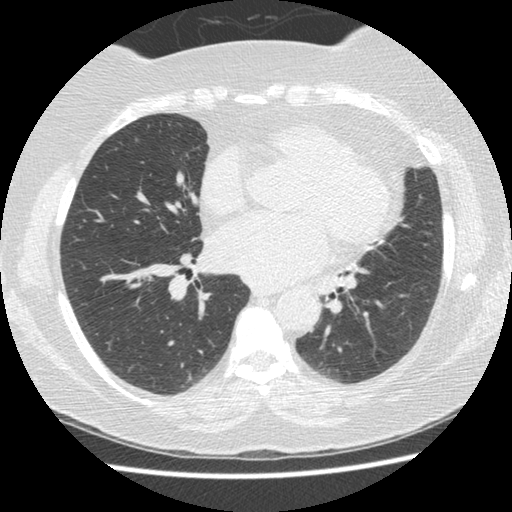
Axial chest CT slice 239 of 474 (counted from the lowest slice); 1.25 mm thick, image width 330 mm. Pulmonary nodule at left=134, top=137, right=138, bottom=142 (box = the one reader's outline on this slice), outlined by two of the four readers, one of them on this slice; longest diameter on this slice 4.1 mm. Median ratings and the readers' spread, for the whole nodule: texture 3.5/5 at the median of two readers, spread 2/5 to 5/5 (solid); margin 4/5, both readers agreeing; sphericity 3/5 (ovoid) from both readers; calcification absent, both readers agreeing; internal structure soft tissue, both readers agreeing; subtlety 3.5/5 at the median of two readers, spread 3–4; malignancy likelihood 4/5 at the median of two readers, spread 3–5. Scale key (1–5): texture non-solid→solid, margin indistinct→circumscribed, sphericity linear→round, subtlety extremely subtle→obvious, malignancy likelihood highly unlikely→highly suspicious of cancer. Box edges are in pixels from the top-left corner of the image.
Tube voltage 120 kVp; convolution kernel STANDARD.